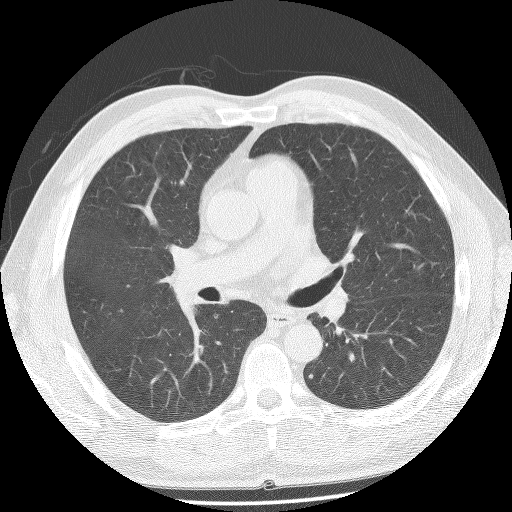
One axial slice (80 of 132, counting up from the lowest) of a chest CT acquired at 140 kVp with the BONE kernel; the image is 360 mm wide and the slice is 2.50 mm thick.
Pulmonary nodule outlined by one of the four readers; box left=309, top=374, right=313, bottom=378 (that reader's outline on this slice); longest diameter on this slice 4.0 mm. Ratings by that reader, for the whole nodule: texture 5/5 (solid); margin 4/5; sphericity 5/5 (round); calcification absent; internal structure soft tissue; subtlety 5/5; malignancy likelihood 3/5. Scale key (1–5): texture non-solid→solid, margin indistinct→circumscribed, sphericity linear→round, subtlety extremely subtle→obvious, malignancy likelihood highly unlikely→highly suspicious of cancer. Box edges are in pixels from the top-left corner of the image.